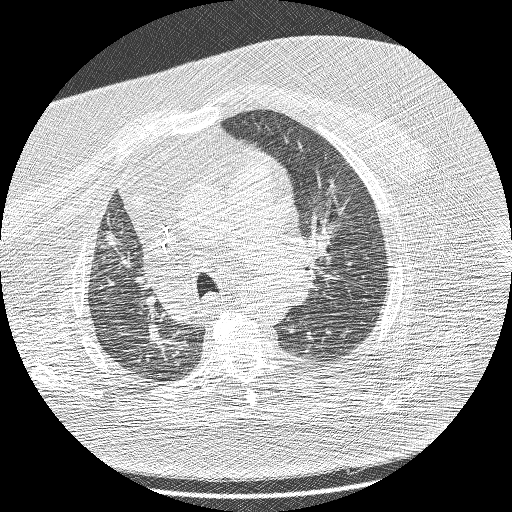
Axial chest CT slice 141 of 208 (counted from the lowest slice); tube voltage 120 kVp, convolution kernel BONE; slices 1.25 mm thick, image width 370 mm.
Pulmonary nodule at left=102, top=229, right=119, bottom=250 (box = the union of the readers' outlines on this slice), outlined by all four readers; median longest diameter on this slice 13.4 mm (readers' outlines 12.9–15.8 mm). Median ratings and the readers' spread, for the whole nodule: texture 5/5 (solid), all four readers agreeing; margin 3/5 at the median of four readers, spread 1/5 (indistinct) to 3/5; median sphericity 3/5 (ovoid) (readers ranged 3/5 (ovoid) to 4/5); calcification absent, all four readers agreeing; internal structure soft tissue, all four readers agreeing; subtlety 5/5 from all four readers; malignancy likelihood 5/5 from all four readers. Scale key (1–5): texture non-solid→solid, margin indistinct→circumscribed, sphericity linear→round, subtlety extremely subtle→obvious, malignancy likelihood highly unlikely→highly suspicious of cancer. Box edges are in pixels from the top-left corner of the image.